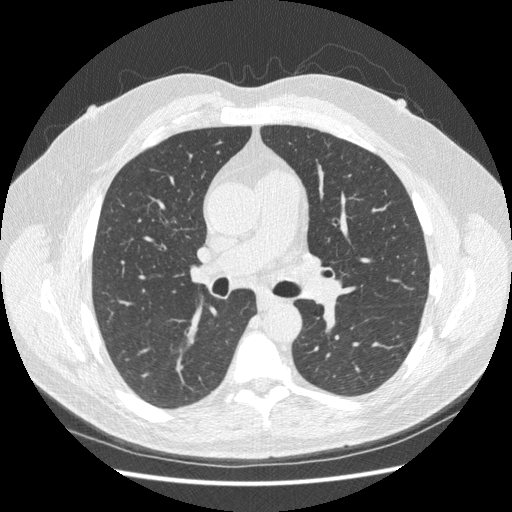
This is axial slice 141 of 250 (slice 1 is the lowest) of a chest CT; the image is 360 mm wide and the slice is 1.25 mm thick. This slice carries no reader outline of a nodule 3 mm or larger.
Acquired at 120 kVp and reconstructed with the STANDARD kernel.